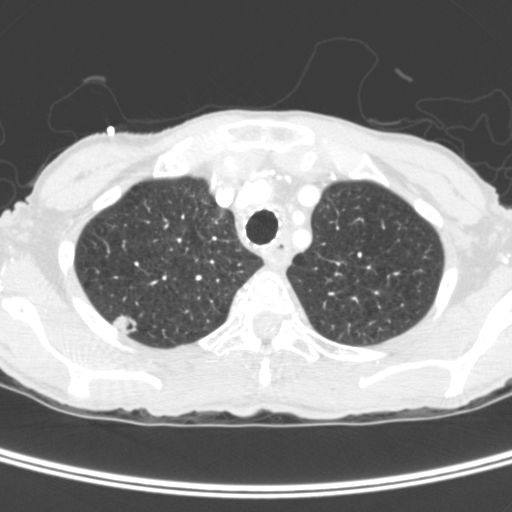
Axial slice 324 of 400 of a chest CT (slice 1 is the lowest), reconstructed with the C kernel at 120 kVp; 1.50 mm slice thickness and 270 mm image width.
Pulmonary nodule, outlined by three of the four readers. Box on this slice left=110, top=313, right=139, bottom=336, the union of the readers' outlines on this slice; median longest diameter on this slice 13.7 mm (readers' outlines 13.4–15.4 mm). Ratings, median across the readers with their spread, for the whole nodule: median texture 5/5 (solid) (readers ranged 3/5 (part-solid) to 5/5 (solid)); margin 4/5, all three readers agreeing; median sphericity 5/5 (round) (readers ranged 4/5 to 5/5 (round)); calcification absent, all three readers agreeing; internal structure: soft tissue (two), air (one); subtlety 5/5 from all three readers; malignancy likelihood 5/5 at the median of three readers, spread 4–5. Scale key (1–5): texture non-solid→solid, margin indistinct→circumscribed, sphericity linear→round, subtlety extremely subtle→obvious, malignancy likelihood highly unlikely→highly suspicious of cancer. Box edges are in pixels from the top-left corner of the image.